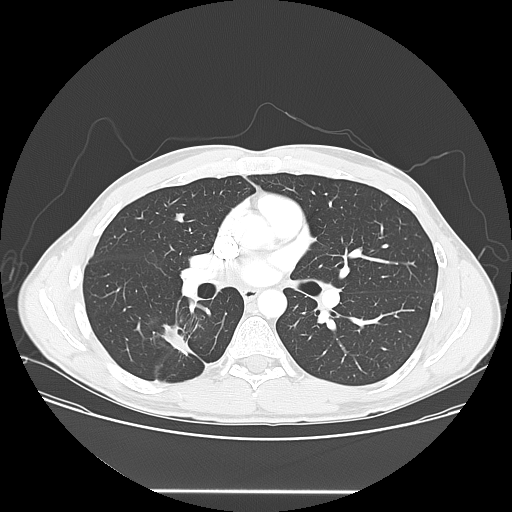
One axial slice (89 of 150, counting up from the lowest) of a chest CT acquired at 120 kVp with the LUNG kernel; the image is 400 mm wide and the slice is 2.50 mm thick.
Pulmonary nodule at left=175, top=213, right=184, bottom=223 (box = that reader's outline on this slice), outlined by one of the four readers; longest diameter on this slice 8.7 mm. That reader's ratings, for the whole nodule: texture 5/5 (solid); margin 5/5 (circumscribed); sphericity 3/5 (ovoid); calcification solid calcification; internal structure soft tissue; subtlety 4/5; malignancy likelihood 1/5. Scale key (1–5): texture non-solid→solid, margin indistinct→circumscribed, sphericity linear→round, subtlety extremely subtle→obvious, malignancy likelihood highly unlikely→highly suspicious of cancer. Box edges are in pixels from the top-left corner of the image.